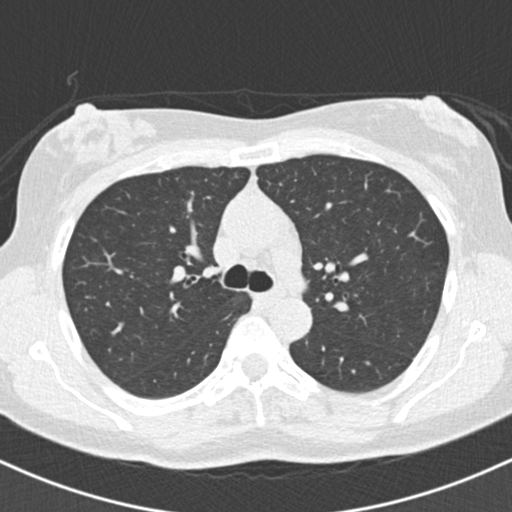
Axial slice 126 of 182 of a chest CT (slice 1 is the lowest), reconstructed with the B30f kernel at 120 kVp; 2.00 mm slice thickness and 320 mm image width.
Pulmonary nodule, outlined by two of the four readers. Box on this slice left=92, top=254, right=98, bottom=261, the union of the readers' outlines on this slice; longest diameter on this slice 5.0 mm on average over the two outlines (5.0 mm). The readers' prevailing ratings and who disagreed, for the whole nodule: texture 1/5 (non-solid), both readers agreeing; margin 1/5 (indistinct) from both readers; sphericity 4/5, both readers agreeing; calcification absent, both readers agreeing; internal structure soft tissue, both readers agreeing; subtlety split among the readers: 1/5 (one), 3/5 (one); malignancy likelihood split among the readers: 2/5 (one), 3/5 (one). Scale key (1–5): texture non-solid→solid, margin indistinct→circumscribed, sphericity linear→round, subtlety extremely subtle→obvious, malignancy likelihood highly unlikely→highly suspicious of cancer. Box edges are in pixels from the top-left corner of the image.